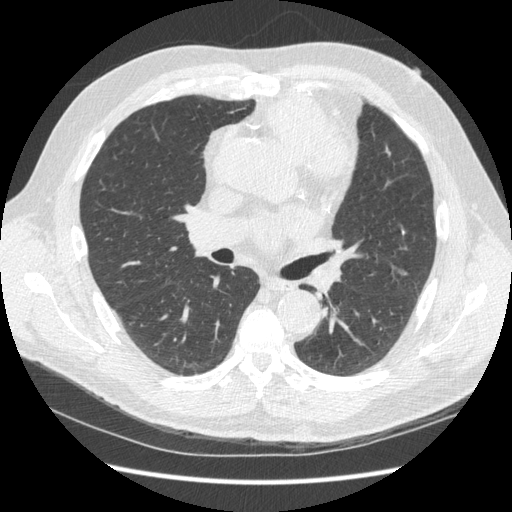
Axial slice 178 of 369 of a chest CT (slice 1 is the lowest), reconstructed with the STANDARD kernel at 120 kVp; 1.25 mm slice thickness and 360 mm image width.
Pulmonary nodule, outlined by one of the four readers. Box on this slice left=402, top=229, right=405, bottom=235, that reader's outline on this slice; longest diameter on this slice 4.4 mm. Ratings by that reader, for the whole nodule: texture 5/5 (solid); margin 5/5 (circumscribed); sphericity 3/5 (ovoid); calcification solid calcification; internal structure soft tissue; subtlety 5/5; malignancy likelihood 1/5. Scale key (1–5): texture non-solid→solid, margin indistinct→circumscribed, sphericity linear→round, subtlety extremely subtle→obvious, malignancy likelihood highly unlikely→highly suspicious of cancer. Box edges are in pixels from the top-left corner of the image.